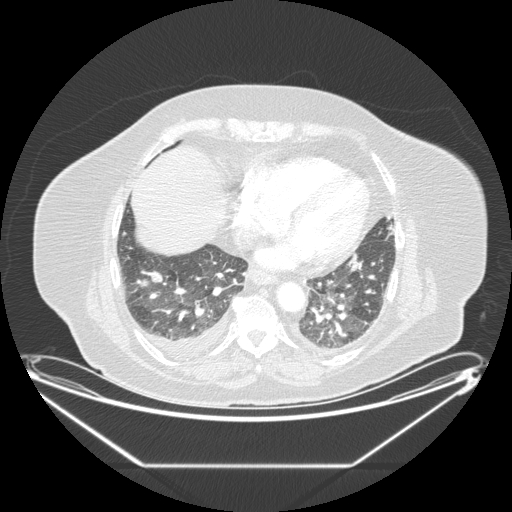
Axial chest CT slice 61 of 206 (counted from the lowest slice); 1.25 mm thick, image width 460 mm. Pulmonary nodule, outlined by all four readers. Box on this slice left=140, top=271, right=163, bottom=289, the union of the readers' outlines on this slice; longest diameter on this slice 18.3 mm on average over the four outlines (11.3–22.2 mm). The readers' prevailing ratings and who disagreed, for the whole nodule: most readers (three of four) put texture at 5/5 (solid), others 4/5 (one); margin 4/5, all four readers agreeing; sphericity 3/5 (ovoid) by three of four readers; the rest gave 5/5 (round) (one); calcification absent, all four readers agreeing; internal structure soft tissue from all four readers; subtlety 5/5 by three of four readers; the rest gave 4/5 (one); malignancy likelihood 5/5 by two of four readers; the rest gave 3/5 (one), 4/5 (one). Scale key (1–5): texture non-solid→solid, margin indistinct→circumscribed, sphericity linear→round, subtlety extremely subtle→obvious, malignancy likelihood highly unlikely→highly suspicious of cancer. Box edges are in pixels from the top-left corner of the image.
Acquired at 120 kVp and reconstructed with the STANDARD kernel.